Axial slice 126 of 436 of a chest CT (slice 1 is the lowest), reconstructed with the STANDARD kernel at 120 kVp; 1.25 mm slice thickness and 360 mm image width.
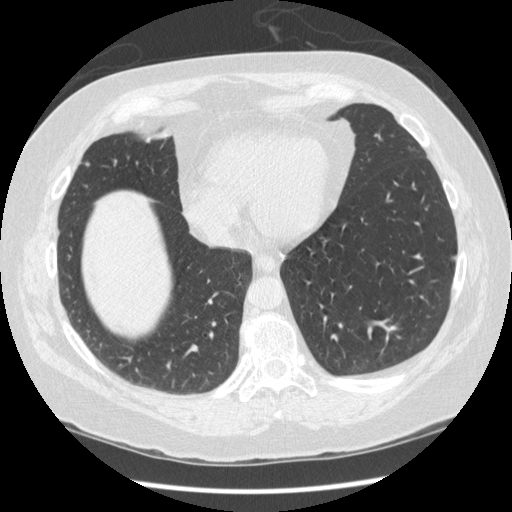
Two pulmonary nodules are outlined on this slice; from the image's left to its right: (1) Pulmonary nodule, outlined by one of the four readers. Box on this slice left=85, top=162, right=91, bottom=166, that reader's outline on this slice; longest diameter on this slice 4.7 mm. Ratings by that reader, for the whole nodule: texture 5/5 (solid); margin 5/5 (circumscribed); sphericity 5/5 (round); calcification absent; internal structure soft tissue; subtlety 5/5; malignancy likelihood 3/5. (2) Pulmonary nodule, outlined by three of the four readers. Box on this slice left=450, top=255, right=457, bottom=262, the union of the readers' outlines on this slice; longest diameter on this slice 4.5–6.5 mm across the three outlines. Ratings across the readers, for the whole nodule: texture 5/5 (solid), all three readers agreeing; margin from 4/5 to 5/5 (circumscribed) across the three readers; sphericity from 2/5 to 4/5 across the three readers; calcification absent from all three readers; internal structure soft tissue from all three readers; subtlety 3–5/5 (the readers disagree); malignancy likelihood 2–3/5 (the readers disagree). Scale key (1–5): texture non-solid→solid, margin indistinct→circumscribed, sphericity linear→round, subtlety extremely subtle→obvious, malignancy likelihood highly unlikely→highly suspicious of cancer. Box edges are in pixels from the top-left corner of the image.